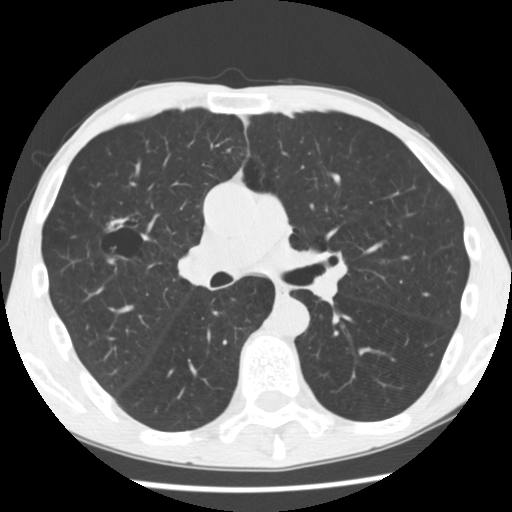
Axial chest CT slice 163 of 292 (counted from the lowest slice); tube voltage 120 kVp, convolution kernel STANDARD; slices 2.50 mm thick, image width 330 mm.
Pulmonary nodule outlined three times (the source holds two more outlines, not used); box left=104, top=217, right=128, bottom=264 (the union of the readers' outlines on this slice); longest diameter on this slice 21.5 mm on average over the three outlines (15.3–31.6 mm). Ratings, by the readers' most common answer with dissent counted, for the whole nodule: texture 5/5 (solid) from all three readers; margin split among the readers: 2/5 (one), 3/5 (one), 4/5 (one); sphericity split among the readers: 2/5 (one), 3/5 (ovoid) (one), 4/5 (one); calcification absent, all three readers agreeing; internal structure soft tissue from all three readers; most readers (two of three) put subtlety at 4/5, others 5/5 (one); most readers (two of three) put malignancy likelihood at 5/5, others 3/5 (one). Scale key (1–5): texture non-solid→solid, margin indistinct→circumscribed, sphericity linear→round, subtlety extremely subtle→obvious, malignancy likelihood highly unlikely→highly suspicious of cancer. Box edges are in pixels from the top-left corner of the image.